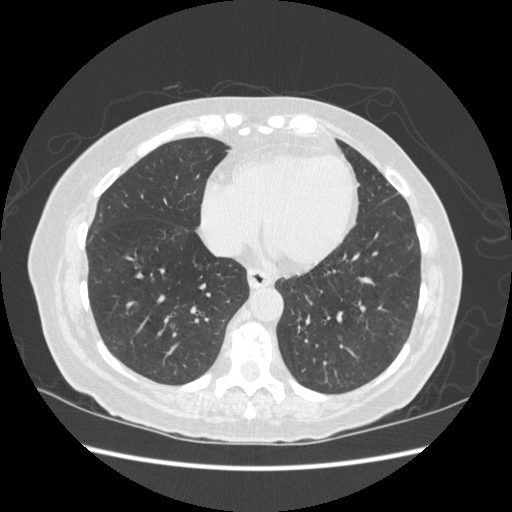
Axial chest CT slice 173 of 513 (counted from the lowest slice); tube voltage 120 kVp, convolution kernel STANDARD; slices 1.25 mm thick, image width 360 mm.
Pulmonary nodule, outlined by two of the four readers. Box on this slice left=157, top=331, right=162, bottom=337, the union of the readers' outlines on this slice; longest diameter on this slice 4.2 mm on average over the two outlines (4.0–4.4 mm). The readers' prevailing ratings and who disagreed, for the whole nodule: texture split among the readers: 4/5 (one), 5/5 (solid) (one); margin 4/5 from both readers; sphericity split among the readers: 2/5 (one), 4/5 (one); calcification absent, both readers agreeing; internal structure soft tissue, both readers agreeing; subtlety 2/5, both readers agreeing; malignancy likelihood split among the readers: 1/5 (one), 2/5 (one). Scale key (1–5): texture non-solid→solid, margin indistinct→circumscribed, sphericity linear→round, subtlety extremely subtle→obvious, malignancy likelihood highly unlikely→highly suspicious of cancer. Box edges are in pixels from the top-left corner of the image.